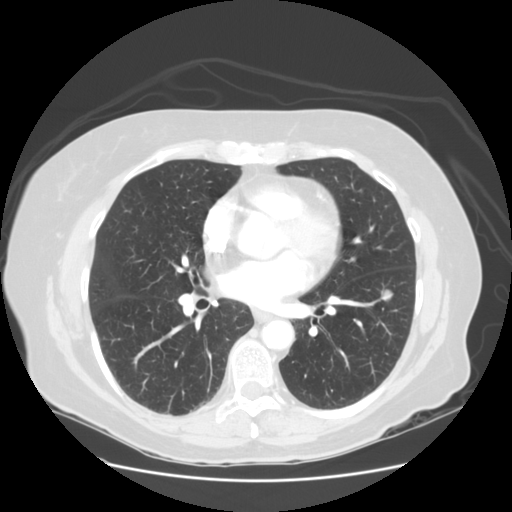
One axial slice (63 of 128, counting up from the lowest) of a chest CT acquired at 120 kVp with the STANDARD kernel; the image is 380 mm wide and the slice is 2.50 mm thick.
Pulmonary nodule, outlined by all four readers. Box on this slice left=381, top=289, right=393, bottom=301, the union of the readers' outlines on this slice; median longest diameter on this slice 10.0 mm (readers' outlines 9.6–10.7 mm). Ratings, median across the readers with their spread, for the whole nodule: texture 5/5 (solid) from all four readers; median margin 5/5 (circumscribed) (readers ranged 4/5 to 5/5 (circumscribed)); median sphericity 5/5 (round) (readers ranged 4/5 to 5/5 (round)); calcification absent from all four readers; internal structure soft tissue from all four readers; median subtlety 4.5/5 (readers ranged 3–5); malignancy likelihood 3.5/5 at the median of four readers, spread 2–5. Scale key (1–5): texture non-solid→solid, margin indistinct→circumscribed, sphericity linear→round, subtlety extremely subtle→obvious, malignancy likelihood highly unlikely→highly suspicious of cancer. Box edges are in pixels from the top-left corner of the image.